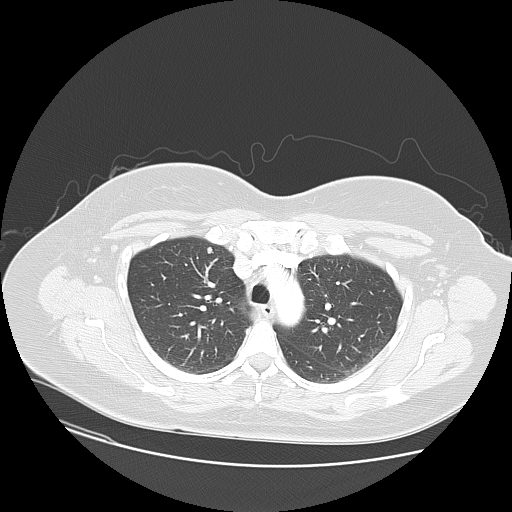
Axial slice 79 of 109 of a chest CT (slice 1 is the lowest), reconstructed with the LUNG kernel at 120 kVp; 2.50 mm slice thickness and 400 mm image width.
Pulmonary nodule at left=207, top=247, right=214, bottom=254 (box = the union of the readers' outlines on this slice), outlined by all four readers; longest diameter on this slice 6.1 mm on average over the four outlines (5.6–6.7 mm). Ratings, by the readers' most common answer with dissent counted, for the whole nodule: texture 5/5 (solid) from all four readers; margin 5/5 (circumscribed) by three of four readers; the rest gave 3/5 (one); sphericity 4/5 by two of four readers; the rest gave 3/5 (ovoid) (one), 5/5 (round) (one); calcification absent from all four readers; internal structure soft tissue from all four readers; subtlety 3/5 by three of four readers; the rest gave 4/5 (one); malignancy likelihood 2/5 by two of four readers; the rest gave 1/5 (one), 3/5 (one). Scale key (1–5): texture non-solid→solid, margin indistinct→circumscribed, sphericity linear→round, subtlety extremely subtle→obvious, malignancy likelihood highly unlikely→highly suspicious of cancer. Box edges are in pixels from the top-left corner of the image.